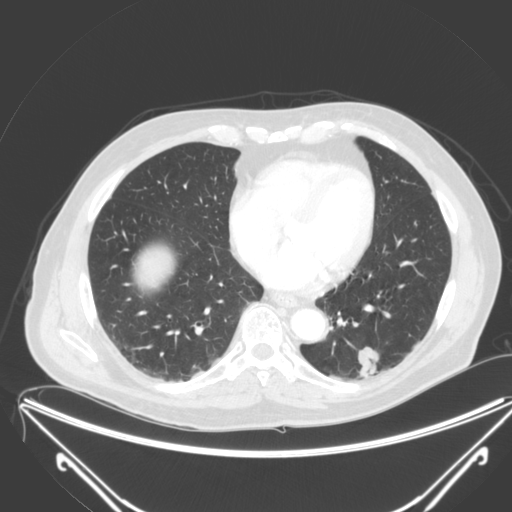
Chest CT, axial plane, 120 kVp, kernel B. Slice 85/250 from the bottom of the scan; thickness 2.00 mm; image width 427 mm.
Pulmonary nodule at left=358, top=346, right=380, bottom=378 (box = the union of the readers' outlines on this slice), outlined by all four readers; median longest diameter on this slice 26.0 mm (readers' outlines 25.1–26.9 mm). Ratings, median across the readers with their spread, for the whole nodule: median texture 4.5/5 (readers ranged 4/5 to 5/5 (solid)); margin 3/5 at the median of four readers, spread 2/5 to 4/5; sphericity 3/5 (ovoid) at the median of four readers, spread 3/5 (ovoid) to 5/5 (round); calcification absent from all four readers; internal structure soft tissue, all four readers agreeing; subtlety 5/5, all four readers agreeing; median malignancy likelihood 3.5/5 (readers ranged 3–5). Scale key (1–5): texture non-solid→solid, margin indistinct→circumscribed, sphericity linear→round, subtlety extremely subtle→obvious, malignancy likelihood highly unlikely→highly suspicious of cancer. Box edges are in pixels from the top-left corner of the image.